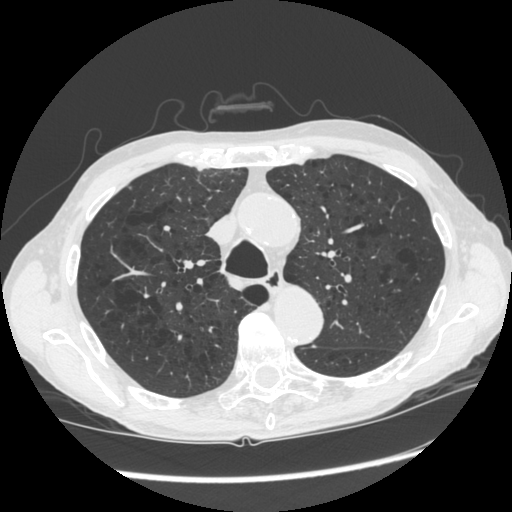
Axial slice 195 of 301 of a chest CT (slice 1 is the lowest), reconstructed with the STANDARD kernel at 120 kVp; 1.25 mm slice thickness and 350 mm image width.
The readers outlined no nodule of 3 mm or more on this slice.